Axial chest CT slice 114 of 140 (counted from the lowest slice); tube voltage 120 kVp, convolution kernel STANDARD; slices 2.50 mm thick, image width 310 mm.
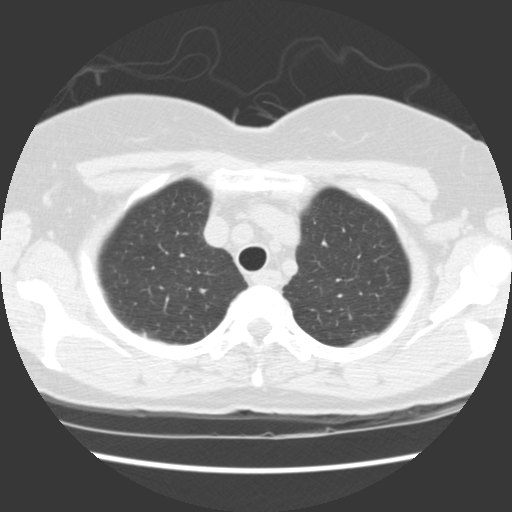
Pulmonary nodule, outlined by one of the four readers. Box on this slice left=142, top=332, right=147, bottom=337, that reader's outline on this slice; longest diameter on this slice 3.9 mm. That reader's ratings, for the whole nodule: texture 5/5 (solid); margin 5/5 (circumscribed); sphericity 4/5; calcification absent; internal structure soft tissue; subtlety 5/5; malignancy likelihood 2/5. Scale key (1–5): texture non-solid→solid, margin indistinct→circumscribed, sphericity linear→round, subtlety extremely subtle→obvious, malignancy likelihood highly unlikely→highly suspicious of cancer. Box edges are in pixels from the top-left corner of the image.